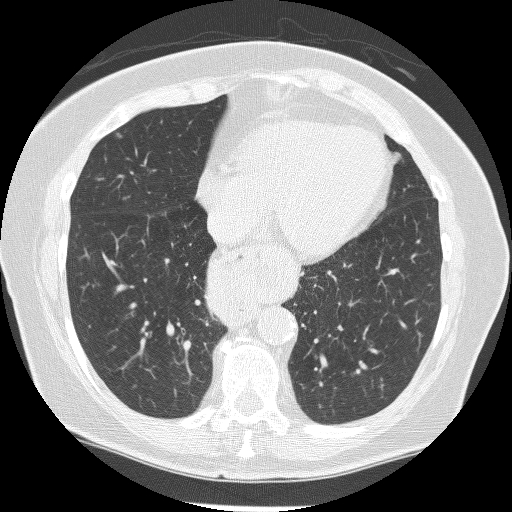
Chest CT, axial plane, 120 kVp, kernel BONE. Slice 91/240 from the bottom of the scan; thickness 1.25 mm; image width 309 mm.
Two pulmonary nodules are outlined on this slice; from the image's left to its right: (1) Pulmonary nodule outlined by all four readers; box left=115, top=132, right=123, bottom=139 (the union of the readers' outlines on this slice); longest diameter on this slice 5.4 mm on average over the four outlines (5.2–5.7 mm). The readers' prevailing ratings and who disagreed, for the whole nodule: texture 1/5 (non-solid) by two of four readers; the rest gave 2/5 (one), 5/5 (solid) (one); margin 2/5 by two of four readers; the rest gave 3/5 (one), 5/5 (circumscribed) (one); most readers (three of four) put sphericity at 3/5 (ovoid), others 2/5 (one); calcification absent from all four readers; internal structure soft tissue, all four readers agreeing; subtlety split among the readers: 2/5 (two), 3/5 (two); malignancy likelihood 2/5 by three of four readers; the rest gave 3/5 (one). (2) Pulmonary nodule outlined by three of the four readers, two of them on this slice; box left=387, top=268, right=399, bottom=275 (the union of the readers' outlines on this slice); the two outlines give a longest diameter on this slice between 6.5 and 7.6 mm. The readers' ratings, as ranges where they differ, for the whole nodule: texture 5/5 (solid) from all three readers; margin from 4/5 to 5/5 (circumscribed) across the three readers; sphericity 2/5, all three readers agreeing; calcification absent from all three readers; internal structure soft tissue from all three readers; subtlety from 2/5 to 4/5 across the three readers; malignancy likelihood 4–5/5 (the readers disagree). Scale key (1–5): texture non-solid→solid, margin indistinct→circumscribed, sphericity linear→round, subtlety extremely subtle→obvious, malignancy likelihood highly unlikely→highly suspicious of cancer. Box edges are in pixels from the top-left corner of the image.